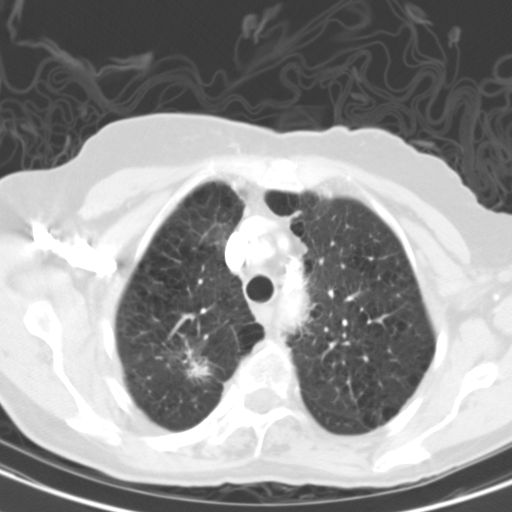
Chest CT, axial plane, 130 kVp, kernel B31s. Slice 96/117 from the bottom of the scan; thickness 3.00 mm; image width 290 mm.
Pulmonary nodule at left=182, top=340, right=212, bottom=381 (box = the union of the readers' outlines on this slice), outlined by all four readers; the four outlines give a longest diameter on this slice between 16.0 and 21.7 mm. The readers' ratings, as ranges where they differ, for the whole nodule: texture 5/5 (solid) from all four readers; margin from 1/5 (indistinct) to 4/5 across the four readers; sphericity from 3/5 (ovoid) to 5/5 (round) across the four readers; calcification absent, all four readers agreeing; internal structure soft tissue, all four readers agreeing; subtlety 5/5, all four readers agreeing; malignancy likelihood 5/5 from all four readers. Scale key (1–5): texture non-solid→solid, margin indistinct→circumscribed, sphericity linear→round, subtlety extremely subtle→obvious, malignancy likelihood highly unlikely→highly suspicious of cancer. Box edges are in pixels from the top-left corner of the image.